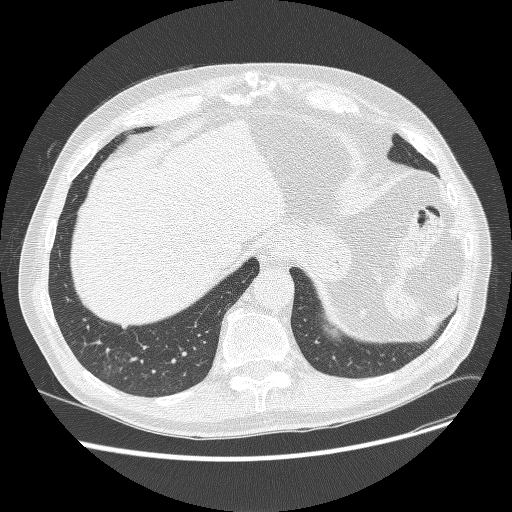
Axial slice 76 of 268 of a chest CT (slice 1 is the lowest), reconstructed with the BONE kernel at 120 kVp; 1.25 mm slice thickness and 380 mm image width.
Pulmonary nodule outlined by all four readers; box left=121, top=324, right=128, bottom=330 (the union of the readers' outlines on this slice); longest diameter on this slice 3.7–5.4 mm across the four outlines. Ratings across the readers, for the whole nodule: texture from 4/5 to 5/5 (solid) across the four readers; margin from 4/5 to 5/5 (circumscribed) across the four readers; sphericity from 3/5 (ovoid) to 4/5 across the four readers; calcification absent from all four readers; internal structure soft tissue, all four readers agreeing; subtlety 3–4/5 (the readers disagree); malignancy likelihood rated between 2 and 4 out of 5 by the four readers. Scale key (1–5): texture non-solid→solid, margin indistinct→circumscribed, sphericity linear→round, subtlety extremely subtle→obvious, malignancy likelihood highly unlikely→highly suspicious of cancer. Box edges are in pixels from the top-left corner of the image.